Chest CT, axial plane, 120 kVp, kernel C. Slice 132/350 from the bottom of the scan; thickness 1.50 mm; image width 371 mm.
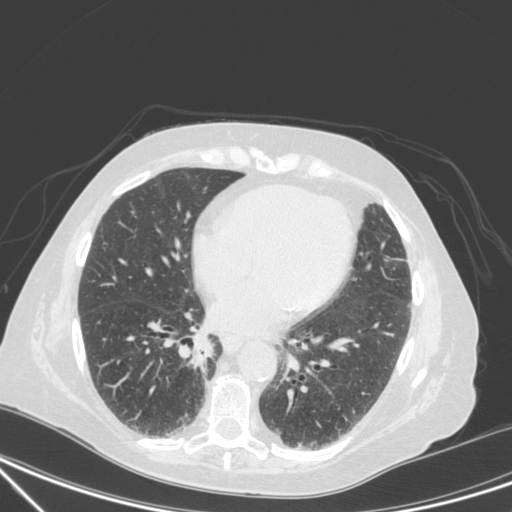
Pulmonary nodule at left=193, top=339, right=213, bottom=363 (box = that reader's outline on this slice), outlined by one of the four readers; longest diameter on this slice 19.8 mm. Ratings by that reader, for the whole nodule: texture 5/5 (solid); margin 3/5; sphericity 3/5 (ovoid); calcification absent; internal structure soft tissue; subtlety 5/5; malignancy likelihood 4/5. Scale key (1–5): texture non-solid→solid, margin indistinct→circumscribed, sphericity linear→round, subtlety extremely subtle→obvious, malignancy likelihood highly unlikely→highly suspicious of cancer. Box edges are in pixels from the top-left corner of the image.